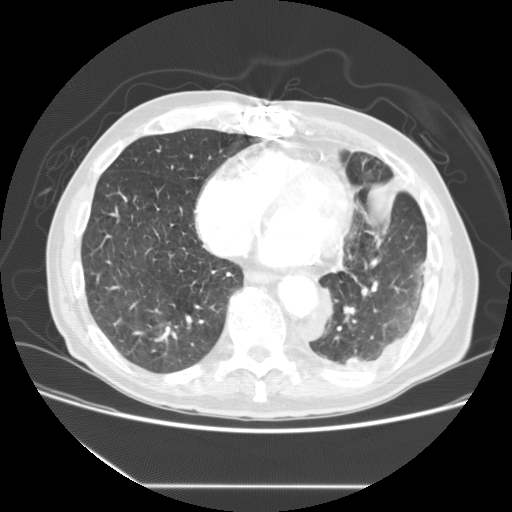
This is axial slice 64 of 149 (slice 1 is the lowest) of a chest CT; the image is 380 mm wide and the slice is 2.50 mm thick. Pulmonary nodule, outlined by one of the four readers. Box on this slice left=347, top=356, right=358, bottom=364, that reader's outline on this slice; longest diameter on this slice 9.0 mm. Ratings by that reader, for the whole nodule: texture 5/5 (solid); margin 5/5 (circumscribed); sphericity 4/5; calcification absent; internal structure soft tissue; subtlety 3/5; malignancy likelihood 2/5. Scale key (1–5): texture non-solid→solid, margin indistinct→circumscribed, sphericity linear→round, subtlety extremely subtle→obvious, malignancy likelihood highly unlikely→highly suspicious of cancer. Box edges are in pixels from the top-left corner of the image.
Acquired at 120 kVp and reconstructed with the STANDARD kernel.